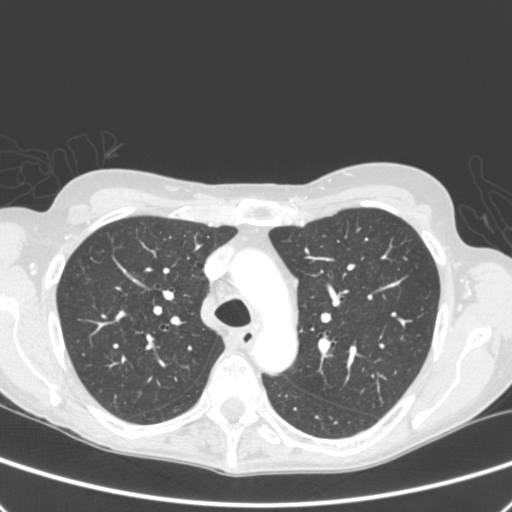
One axial slice (265 of 392, counting up from the lowest) of a chest CT acquired at 120 kVp with the C kernel; the image is 327 mm wide and the slice is 1.50 mm thick.
Pulmonary nodule at left=400, top=336, right=404, bottom=341 (box = the union of the readers' outlines on this slice), outlined by all four readers, three of them on this slice; the three outlines give a longest diameter on this slice between 1.8 and 3.7 mm. Ratings across the readers, for the whole nodule: texture 5/5 (solid), all four readers agreeing; margin from 4/5 to 5/5 (circumscribed) across the four readers; sphericity from 4/5 to 5/5 (round) across the four readers; calcification absent, all four readers agreeing; internal structure soft tissue from all four readers; subtlety from 2/5 to 5/5 across the four readers; malignancy likelihood 2–4/5 (the readers disagree). Scale key (1–5): texture non-solid→solid, margin indistinct→circumscribed, sphericity linear→round, subtlety extremely subtle→obvious, malignancy likelihood highly unlikely→highly suspicious of cancer. Box edges are in pixels from the top-left corner of the image.